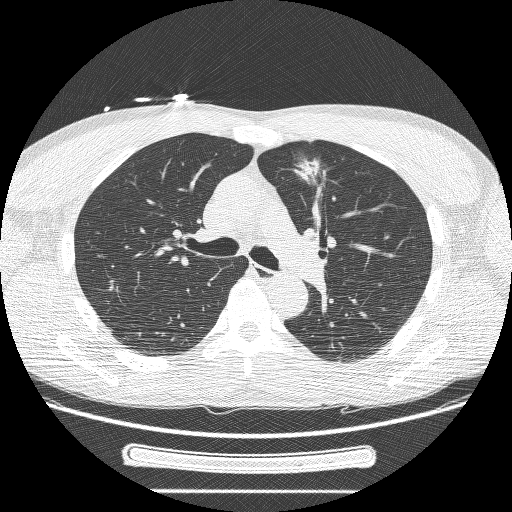
This is axial slice 156 of 244 (slice 1 is the lowest) of a chest CT; the image is 373 mm wide and the slice is 1.25 mm thick. Pulmonary nodule at left=291, top=153, right=324, bottom=186 (box = the union of the readers' outlines on this slice), outlined by three of the four readers; longest diameter on this slice 24.7 mm on average over the three outlines (23.5–27.1 mm). Ratings, by the readers' most common answer with dissent counted, for the whole nodule: texture 5/5 (solid) by two of three readers; the rest gave 3/5 (part-solid) (one); margin split among the readers: 1/5 (indistinct) (one), 2/5 (one), 3/5 (one); sphericity split among the readers: 2/5 (one), 3/5 (ovoid) (one), 4/5 (one); calcification absent, all three readers agreeing; internal structure soft tissue from all three readers; subtlety 5/5 from all three readers; malignancy likelihood 5/5 by two of three readers; the rest gave 3/5 (one). Scale key (1–5): texture non-solid→solid, margin indistinct→circumscribed, sphericity linear→round, subtlety extremely subtle→obvious, malignancy likelihood highly unlikely→highly suspicious of cancer. Box edges are in pixels from the top-left corner of the image.
Scan settings: 120 kVp, BONE reconstruction kernel.